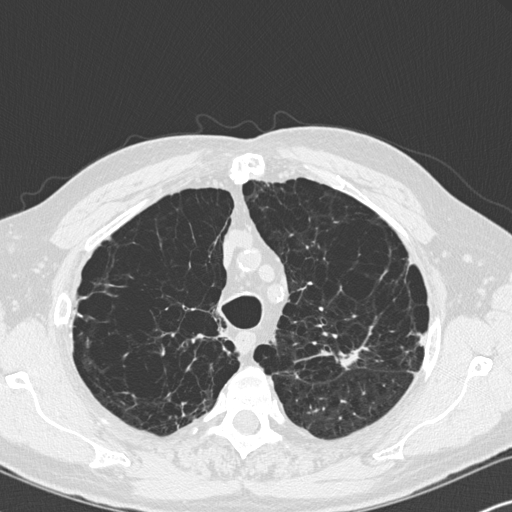
Slice 252/347 of a chest CT, counting up from the lowest; image width 320 mm, slice thickness 1.00 mm. Two pulmonary nodules on this slice, listed from the image's left to its right. (1) Pulmonary nodule, outlined by two of the four readers, one of them on this slice. Box on this slice left=295, top=373, right=299, bottom=379, the one reader's outline on this slice; longest diameter on this slice 4.2 mm. Median ratings and the readers' spread, for the whole nodule: texture 5/5 (solid) from both readers; margin 3/5 at the median of two readers, spread 2/5 to 4/5; median sphericity 3/5 (ovoid) (readers ranged 2/5 to 4/5); calcification absent from both readers; internal structure soft tissue, both readers agreeing; median subtlety 4.5/5 (readers ranged 4–5); malignancy likelihood 3/5, both readers agreeing. (2) Pulmonary nodule outlined by one of the four readers; box left=339, top=348, right=360, bottom=370 (that reader's outline on this slice); longest diameter on this slice 16.6 mm. Ratings by that reader, for the whole nodule: texture 5/5 (solid); margin 4/5; sphericity 3/5 (ovoid); calcification absent; internal structure soft tissue; subtlety 5/5; malignancy likelihood 4/5. Scale key (1–5): texture non-solid→solid, margin indistinct→circumscribed, sphericity linear→round, subtlety extremely subtle→obvious, malignancy likelihood highly unlikely→highly suspicious of cancer. Box edges are in pixels from the top-left corner of the image.
Acquired at 120 kVp and reconstructed with the B45f kernel.